Chest CT, axial plane, 120 kVp, kernel B45f. Slice 143/301 from the bottom of the scan; thickness 1.00 mm; image width 280 mm.
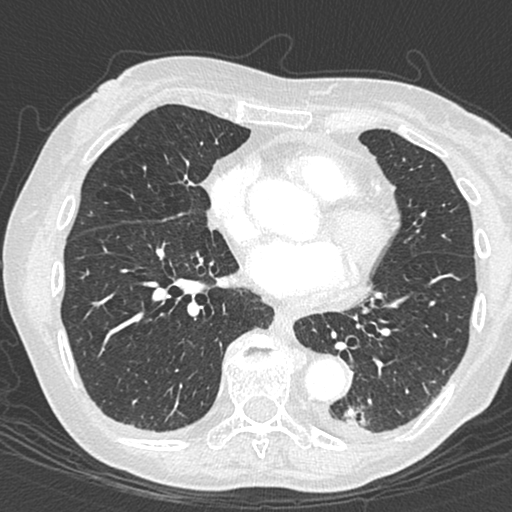
Pulmonary nodule at left=344, top=407, right=365, bottom=425 (box = the union of the readers' outlines on this slice), outlined by three of the four readers; longest diameter on this slice 3.1–12.7 mm across the three outlines. Ratings across the readers, for the whole nodule: texture 5/5 (solid), all three readers agreeing; margin from 3/5 to 5/5 (circumscribed) across the three readers; sphericity from 3/5 (ovoid) to 5/5 (round) across the three readers; calcification: solid calcification (two), central calcification (one); internal structure soft tissue, all three readers agreeing; subtlety rated between 4 and 5 out of 5 by the three readers; malignancy likelihood 1/5, all three readers agreeing. Scale key (1–5): texture non-solid→solid, margin indistinct→circumscribed, sphericity linear→round, subtlety extremely subtle→obvious, malignancy likelihood highly unlikely→highly suspicious of cancer. Box edges are in pixels from the top-left corner of the image.